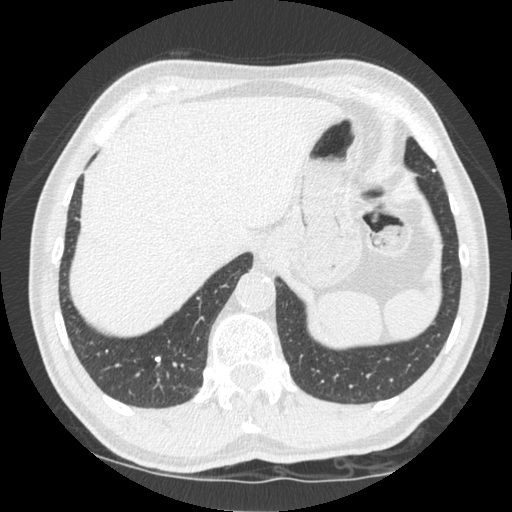
One axial slice (95 of 535, counting up from the lowest) of a chest CT acquired at 120 kVp with the STANDARD kernel; the image is 340 mm wide and the slice is 1.25 mm thick.
Pulmonary nodule outlined by all four readers; box left=155, top=356, right=161, bottom=362 (the union of the readers' outlines on this slice); the four outlines give a longest diameter on this slice between 3.8 and 4.7 mm. The readers' ratings, as ranges where they differ, for the whole nodule: texture 5/5 (solid) from all four readers; margin 5/5 (circumscribed), all four readers agreeing; sphericity from 4/5 to 5/5 (round) across the four readers; calcification solid calcification from all four readers; internal structure soft tissue, all four readers agreeing; subtlety from 4/5 to 5/5 across the four readers; malignancy likelihood 1/5 from all four readers. Scale key (1–5): texture non-solid→solid, margin indistinct→circumscribed, sphericity linear→round, subtlety extremely subtle→obvious, malignancy likelihood highly unlikely→highly suspicious of cancer. Box edges are in pixels from the top-left corner of the image.